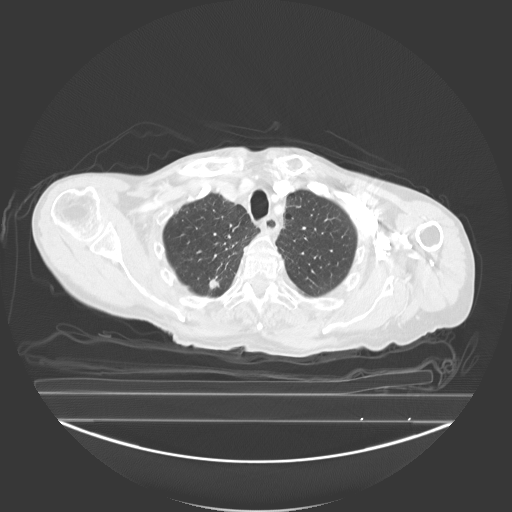
Chest CT, axial plane, 130 kVp, kernel B40s. Slice 222/278 from the bottom of the scan; thickness 3.00 mm; image width 500 mm.
Pulmonary nodule at left=209, top=279, right=220, bottom=290 (box = the union of the readers' outlines on this slice), outlined by all four readers; longest diameter on this slice 10.7 mm on average over the four outlines (9.7–11.8 mm). The readers' prevailing ratings and who disagreed, for the whole nodule: texture split among the readers: 4/5 (two), 5/5 (solid) (two); most readers (three of four) put margin at 4/5, others 2/5 (one); sphericity 3/5 (ovoid) by two of four readers; the rest gave 4/5 (one), 5/5 (round) (one); calcification absent, all four readers agreeing; internal structure soft tissue, all four readers agreeing; subtlety split among the readers: 4/5 (two), 5/5 (two); malignancy likelihood 4/5 by two of four readers; the rest gave 2/5 (one), 3/5 (one). Scale key (1–5): texture non-solid→solid, margin indistinct→circumscribed, sphericity linear→round, subtlety extremely subtle→obvious, malignancy likelihood highly unlikely→highly suspicious of cancer. Box edges are in pixels from the top-left corner of the image.